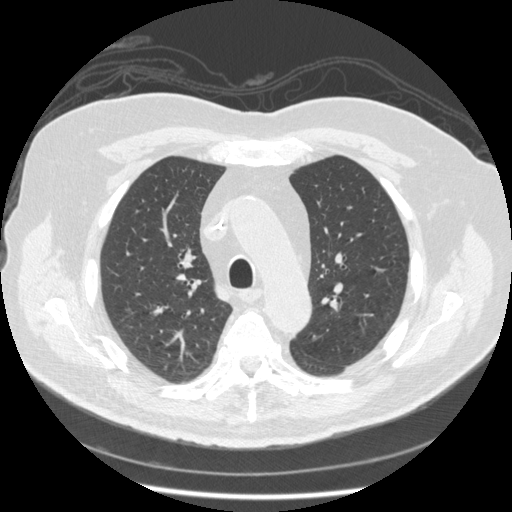
This is axial slice 161 of 238 (slice 1 is the lowest) of a chest CT; the image is 373 mm wide and the slice is 1.25 mm thick. Pulmonary nodule, outlined by all four readers, three of them on this slice. Box on this slice left=311, top=335, right=317, bottom=341, the union of the readers' outlines on this slice; longest diameter on this slice 3.6 mm on average over the three outlines (2.6–4.9 mm). The readers' prevailing ratings and who disagreed, for the whole nodule: texture 5/5 (solid) by three of four readers; the rest gave 4/5 (one); margin 5/5 (circumscribed) from all four readers; most readers (three of four) put sphericity at 5/5 (round), others 4/5 (one); calcification absent from all four readers; internal structure soft tissue, all four readers agreeing; most readers (three of four) put subtlety at 3/5, others 5/5 (one); malignancy likelihood split among the readers: 2/5 (two), 3/5 (two). Scale key (1–5): texture non-solid→solid, margin indistinct→circumscribed, sphericity linear→round, subtlety extremely subtle→obvious, malignancy likelihood highly unlikely→highly suspicious of cancer. Box edges are in pixels from the top-left corner of the image.
Scan settings: 120 kVp, STANDARD reconstruction kernel.